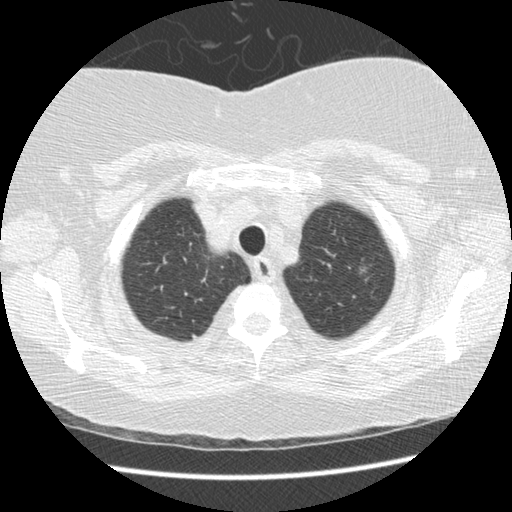
One axial slice (420 of 474, counting up from the lowest) of a chest CT acquired at 120 kVp with the STANDARD kernel; the image is 330 mm wide and the slice is 1.25 mm thick.
Pulmonary nodule outlined by three of the four readers; box left=358, top=266, right=368, bottom=274 (the union of the readers' outlines on this slice); longest diameter on this slice 5.3 mm on average over the three outlines (2.0–7.0 mm). Ratings, by the readers' most common answer with dissent counted, for the whole nodule: texture split among the readers: 1/5 (non-solid) (one), 3/5 (part-solid) (one), 5/5 (solid) (one); margin split among the readers: 2/5 (one), 3/5 (one), 4/5 (one); most readers (two of three) put sphericity at 4/5, others 5/5 (round) (one); calcification absent from all three readers; internal structure soft tissue, all three readers agreeing; subtlety 5/5 by two of three readers; the rest gave 4/5 (one); malignancy likelihood 4/5 from all three readers. Scale key (1–5): texture non-solid→solid, margin indistinct→circumscribed, sphericity linear→round, subtlety extremely subtle→obvious, malignancy likelihood highly unlikely→highly suspicious of cancer. Box edges are in pixels from the top-left corner of the image.